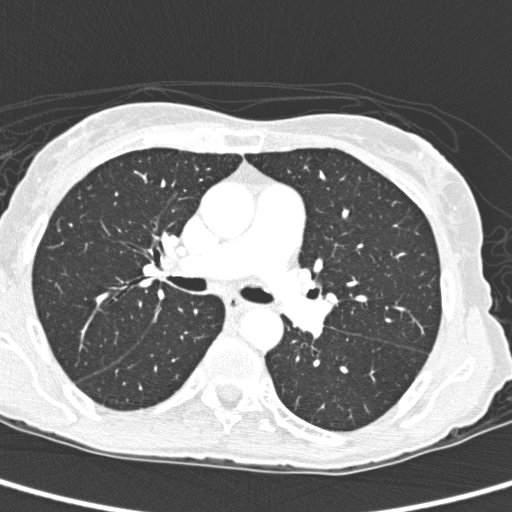
One axial slice (172 of 280, counting up from the lowest) of a chest CT acquired at 120 kVp with the D kernel; the image is 289 mm wide and the slice is 1.00 mm thick.
This slice carries no reader outline of a nodule 3 mm or larger.